Axial chest CT slice 366 of 445 (counted from the lowest slice); tube voltage 120 kVp, convolution kernel STANDARD; slices 1.25 mm thick, image width 330 mm.
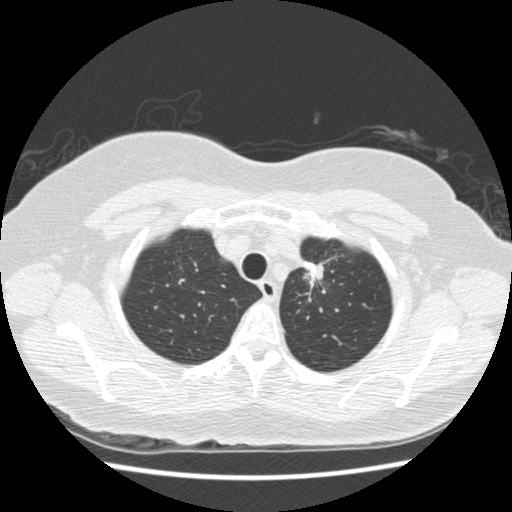
Pulmonary nodule outlined by one of the four readers; box left=304, top=262, right=323, bottom=288 (that reader's outline on this slice); longest diameter on this slice 17.6 mm. Ratings by that reader, for the whole nodule: texture 5/5 (solid); margin 2/5; sphericity 2/5; calcification absent; internal structure soft tissue; subtlety 5/5; malignancy likelihood 4/5. Scale key (1–5): texture non-solid→solid, margin indistinct→circumscribed, sphericity linear→round, subtlety extremely subtle→obvious, malignancy likelihood highly unlikely→highly suspicious of cancer. Box edges are in pixels from the top-left corner of the image.